Chest CT, axial plane, 120 kVp, kernel STANDARD. Slice 247/506 from the bottom of the scan; thickness 1.25 mm; image width 340 mm.
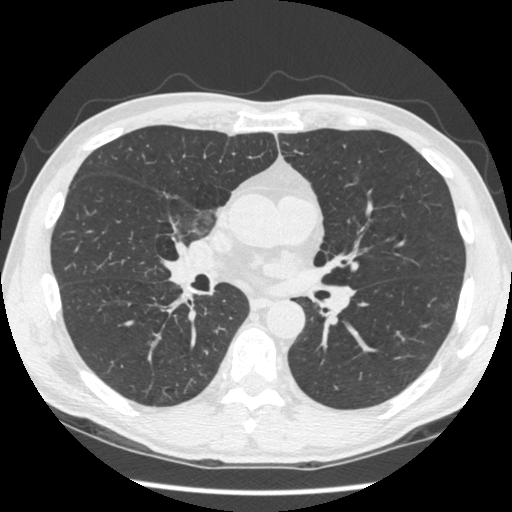
Pulmonary nodule outlined by two of the four readers, one of them on this slice; box left=192, top=211, right=210, bottom=234 (the one reader's outline on this slice); longest diameter on this slice 16.0 mm. Ratings across the readers, for the whole nodule: texture 1/5 (non-solid) from both readers; margin from 1/5 (indistinct) to 4/5 across the two readers; sphericity from 3/5 (ovoid) to 4/5 across the two readers; calcification absent, both readers agreeing; internal structure soft tissue, both readers agreeing; subtlety 2–4/5 (the readers disagree); malignancy likelihood 3/5 from both readers. Scale key (1–5): texture non-solid→solid, margin indistinct→circumscribed, sphericity linear→round, subtlety extremely subtle→obvious, malignancy likelihood highly unlikely→highly suspicious of cancer. Box edges are in pixels from the top-left corner of the image.